Chest CT, axial plane, 120 kVp, kernel LUNG. Slice 82/133 from the bottom of the scan; thickness 2.50 mm; image width 420 mm.
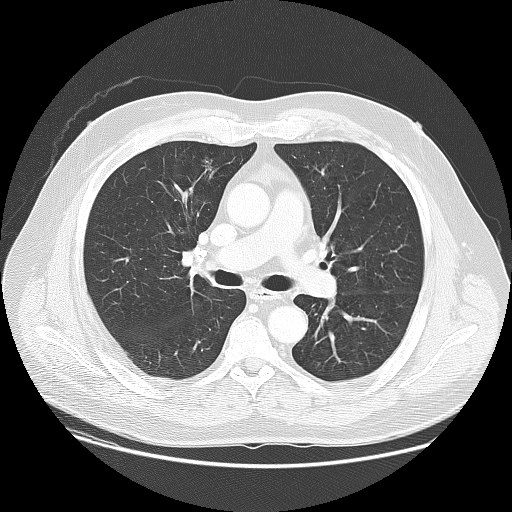
Pulmonary nodule, outlined by one of the four readers. Box on this slice left=203, top=157, right=213, bottom=170, that reader's outline on this slice; longest diameter on this slice 11.4 mm. Ratings by that reader, for the whole nodule: texture 1/5 (non-solid); margin 2/5; sphericity 4/5; calcification absent; internal structure soft tissue; subtlety 2/5; malignancy likelihood 3/5. Scale key (1–5): texture non-solid→solid, margin indistinct→circumscribed, sphericity linear→round, subtlety extremely subtle→obvious, malignancy likelihood highly unlikely→highly suspicious of cancer. Box edges are in pixels from the top-left corner of the image.